Chest CT, axial plane, 120 kVp, kernel STANDARD. Slice 386/461 from the bottom of the scan; thickness 1.25 mm; image width 330 mm.
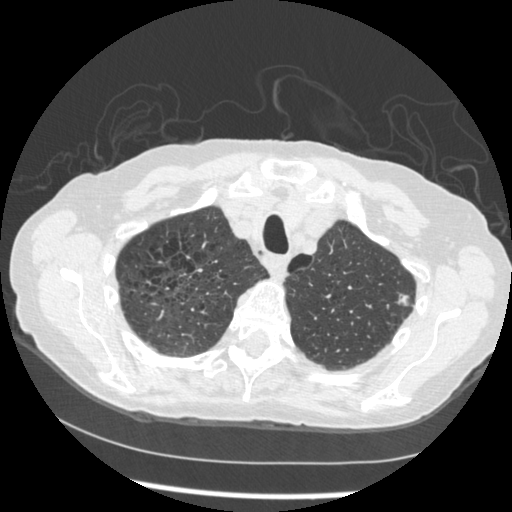
Pulmonary nodule outlined by all four readers; box left=396, top=294, right=409, bottom=306 (the union of the readers' outlines on this slice); longest diameter on this slice 9.2 mm on average over the four outlines (8.7–10.1 mm). The readers' prevailing ratings and who disagreed, for the whole nodule: texture 5/5 (solid) by three of four readers; the rest gave 3/5 (part-solid) (one); margin 4/5 by two of four readers; the rest gave 2/5 (one), 5/5 (circumscribed) (one); sphericity 4/5 by two of four readers; the rest gave 2/5 (one), 5/5 (round) (one); calcification absent, all four readers agreeing; internal structure soft tissue, all four readers agreeing; subtlety 5/5 by two of four readers; the rest gave 3/5 (one), 4/5 (one); malignancy likelihood 3/5 by two of four readers; the rest gave 2/5 (one), 4/5 (one). Scale key (1–5): texture non-solid→solid, margin indistinct→circumscribed, sphericity linear→round, subtlety extremely subtle→obvious, malignancy likelihood highly unlikely→highly suspicious of cancer. Box edges are in pixels from the top-left corner of the image.